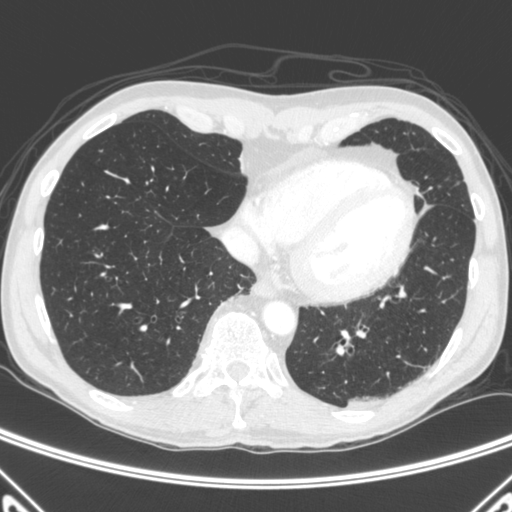
Chest CT, axial plane, 120 kVp, kernel C. Slice 127/445 from the bottom of the scan; thickness 1.50 mm; image width 346 mm.
Pulmonary nodule outlined by all four readers, one of them on this slice; box left=454, top=181, right=460, bottom=186 (the one reader's outline on this slice); longest diameter on this slice 4.3 mm. Ratings, by the readers' most common answer with dissent counted, for the whole nodule: most readers (three of four) put texture at 5/5 (solid), others 4/5 (one); margin 5/5 (circumscribed), all four readers agreeing; sphericity split among the readers: 4/5 (two), 5/5 (round) (two); calcification solid calcification by three of four readers, central calcification (one); internal structure soft tissue from all four readers; subtlety 5/5 from all four readers; malignancy likelihood 1/5, all four readers agreeing. Scale key (1–5): texture non-solid→solid, margin indistinct→circumscribed, sphericity linear→round, subtlety extremely subtle→obvious, malignancy likelihood highly unlikely→highly suspicious of cancer. Box edges are in pixels from the top-left corner of the image.